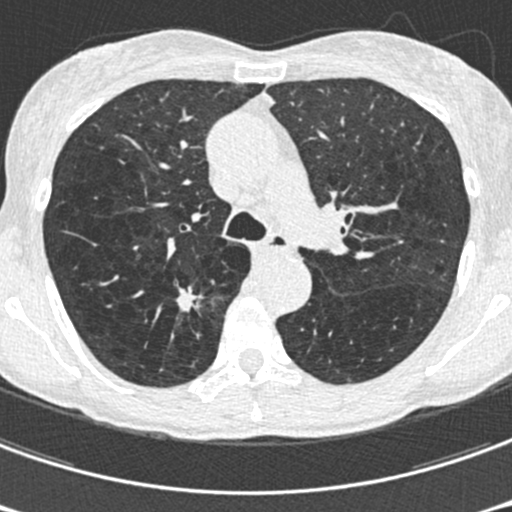
One axial slice (412 of 633, counting up from the lowest) of a chest CT acquired at 120 kVp with the B30f kernel; the image is 277 mm wide and the slice is 0.60 mm thick.
Pulmonary nodule, outlined by all four readers. Box on this slice left=176, top=286, right=204, bottom=312, the union of the readers' outlines on this slice; median longest diameter on this slice 14.5 mm (readers' outlines 14.1–16.9 mm). Median ratings and the readers' spread, for the whole nodule: texture 5/5 (solid) from all four readers; margin 2/5 at the median of four readers, spread 1/5 (indistinct) to 3/5; median sphericity 3/5 (ovoid) (readers ranged 2/5 to 4/5); calcification absent from all four readers; internal structure soft tissue, all four readers agreeing; median subtlety 5/5 (readers ranged 4–5); malignancy likelihood 5/5 at the median of four readers, spread 4–5. Scale key (1–5): texture non-solid→solid, margin indistinct→circumscribed, sphericity linear→round, subtlety extremely subtle→obvious, malignancy likelihood highly unlikely→highly suspicious of cancer. Box edges are in pixels from the top-left corner of the image.